Chest CT, axial plane, 120 kVp, kernel STANDARD. Slice 224/265 from the bottom of the scan; thickness 1.25 mm; image width 483 mm.
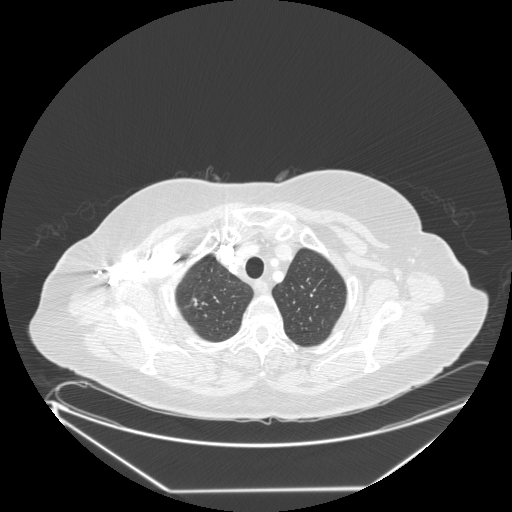
Pulmonary nodule outlined by one of the four readers; box left=193, top=298, right=198, bottom=306 (that reader's outline on this slice); longest diameter on this slice 8.4 mm. Ratings by that reader, for the whole nodule: texture 5/5 (solid); margin 3/5; sphericity 2/5; calcification absent; internal structure soft tissue; subtlety 2/5; malignancy likelihood 2/5. Scale key (1–5): texture non-solid→solid, margin indistinct→circumscribed, sphericity linear→round, subtlety extremely subtle→obvious, malignancy likelihood highly unlikely→highly suspicious of cancer. Box edges are in pixels from the top-left corner of the image.